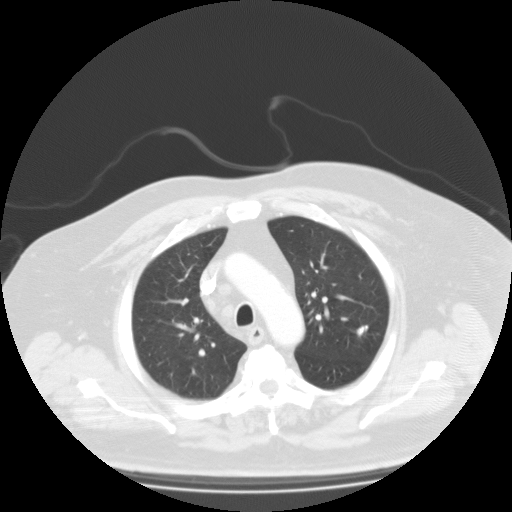
Axial chest CT slice 91 of 123 (counted from the lowest slice); tube voltage 135 kVp, convolution kernel FC01; slices 3.00 mm thick, image width 449 mm.
Pulmonary nodule, outlined by two of the four readers. Box on this slice left=357, top=325, right=368, bottom=336, the union of the readers' outlines on this slice; longest diameter on this slice 11.9–12.5 mm across the two outlines. The readers' ratings, as ranges where they differ, for the whole nodule: texture 5/5 (solid), both readers agreeing; margin from 4/5 to 5/5 (circumscribed) across the two readers; sphericity from 3/5 (ovoid) to 4/5 across the two readers; calcification split among the readers: central calcification (one), absent (one); internal structure soft tissue from both readers; subtlety rated between 4 and 5 out of 5 by the two readers; malignancy likelihood 1–2/5 (the readers disagree). Scale key (1–5): texture non-solid→solid, margin indistinct→circumscribed, sphericity linear→round, subtlety extremely subtle→obvious, malignancy likelihood highly unlikely→highly suspicious of cancer. Box edges are in pixels from the top-left corner of the image.